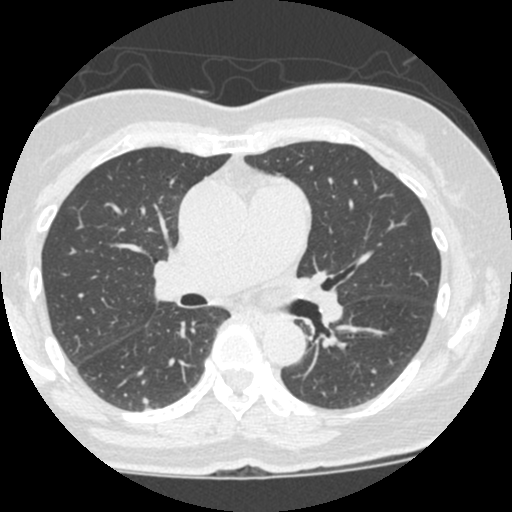
Chest CT, axial plane, 120 kVp, kernel STANDARD. Slice 307/490 from the bottom of the scan; thickness 1.25 mm; image width 280 mm.
Pulmonary nodule at left=142, top=397, right=149, bottom=405 (box = the union of the readers' outlines on this slice), outlined by all four readers; the four outlines give a longest diameter on this slice between 4.4 and 4.6 mm. Ratings across the readers, for the whole nodule: texture 5/5 (solid), all four readers agreeing; margin from 3/5 to 5/5 (circumscribed) across the four readers; sphericity from 3/5 (ovoid) to 5/5 (round) across the four readers; calcification absent from all four readers; internal structure soft tissue from all four readers; subtlety rated between 3 and 4 out of 5 by the four readers; malignancy likelihood from 2/5 to 3/5 across the four readers. Scale key (1–5): texture non-solid→solid, margin indistinct→circumscribed, sphericity linear→round, subtlety extremely subtle→obvious, malignancy likelihood highly unlikely→highly suspicious of cancer. Box edges are in pixels from the top-left corner of the image.